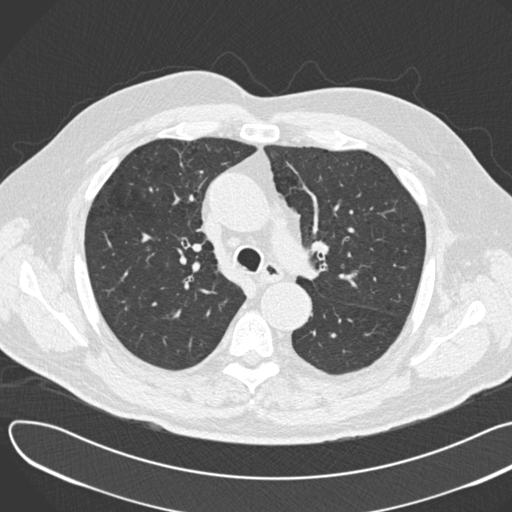
Chest CT, axial plane, 120 kVp, kernel B30f. Slice 132/190 from the bottom of the scan; thickness 2.00 mm; image width 380 mm.
This slice carries no reader outline of a nodule 3 mm or larger.